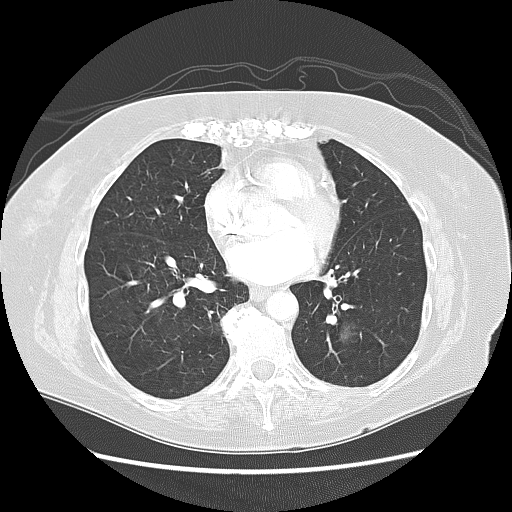
Axial chest CT slice 46 of 125 (counted from the lowest slice); tube voltage 120 kVp, convolution kernel LUNG; slices 2.50 mm thick, image width 360 mm.
Pulmonary nodule outlined by three of the four readers; box left=338, top=321, right=361, bottom=344 (the union of the readers' outlines on this slice); median longest diameter on this slice 16.0 mm (readers' outlines 14.5–16.6 mm). Median ratings and the readers' spread, for the whole nodule: median texture 1/5 (non-solid) (readers ranged 1/5 (non-solid) to 2/5); margin 1/5 (indistinct) at the median of three readers, spread 1/5 (indistinct) to 4/5; median sphericity 3/5 (ovoid) (readers ranged 3/5 (ovoid) to 4/5); calcification absent from all three readers; internal structure soft tissue, all three readers agreeing; median subtlety 3/5 (readers ranged 2–4); malignancy likelihood 3/5 at the median of three readers, spread 2–5. Scale key (1–5): texture non-solid→solid, margin indistinct→circumscribed, sphericity linear→round, subtlety extremely subtle→obvious, malignancy likelihood highly unlikely→highly suspicious of cancer. Box edges are in pixels from the top-left corner of the image.